Chest CT, axial plane, 120 kVp, kernel STANDARD. Slice 74/145 from the bottom of the scan; thickness 2.50 mm; image width 420 mm.
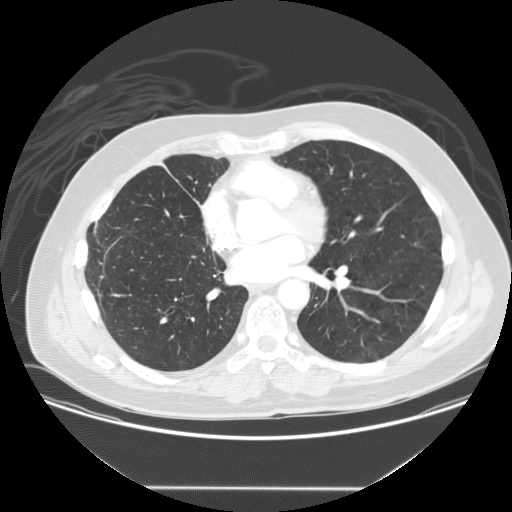
No nodule of 3 mm or larger was outlined by any of the four readers on this slice.